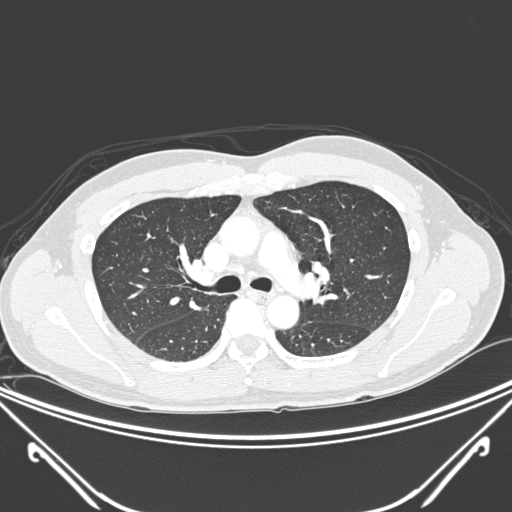
Slice 192/325 of a chest CT, counting up from the lowest; image width 400 mm, slice thickness 1.00 mm. This slice carries no reader outline of a nodule 3 mm or larger.
Scan settings: 120 kVp, D reconstruction kernel.